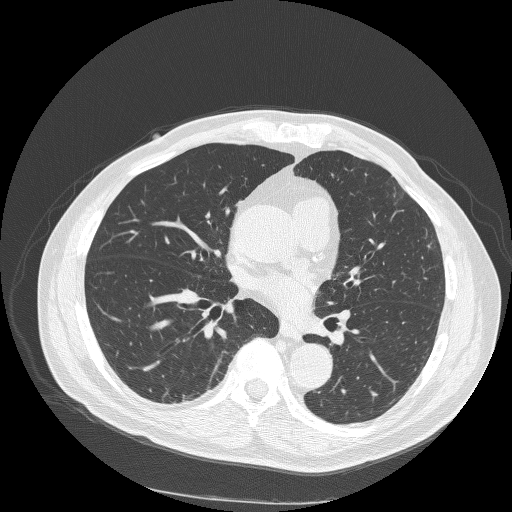
Axial chest CT slice 118 of 240 (counted from the lowest slice); tube voltage 120 kVp, convolution kernel BONE; slices 1.25 mm thick, image width 360 mm.
None of the four readers outlined a nodule of 3 mm or more on this slice.